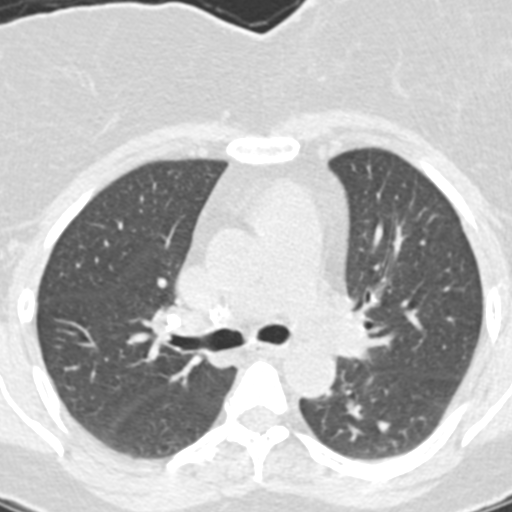
This is axial slice 89 of 331 (slice 1 is the lowest) of a chest CT; the image is 254 mm wide and the slice is 1.25 mm thick. No nodule of 3 mm or larger was outlined by any of the four readers on this slice.
Acquired at 130 kVp and reconstructed with the B20s kernel.